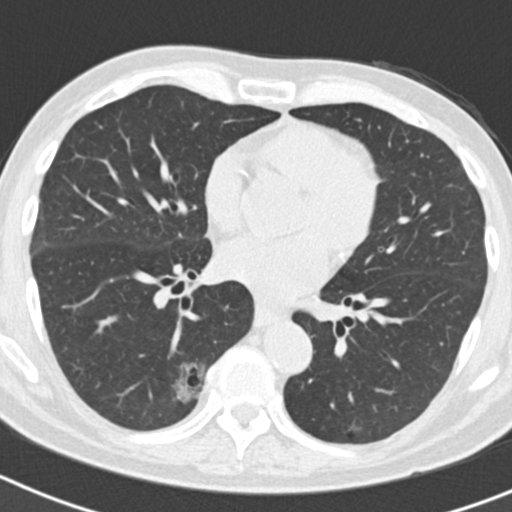
Chest CT, axial plane, 120 kVp, kernel B30f. Slice 93/186 from the bottom of the scan; thickness 2.00 mm; image width 300 mm.
Pulmonary nodule, outlined by one of the four readers. Box on this slice left=170, top=362, right=207, bottom=405, that reader's outline on this slice; longest diameter on this slice 27.5 mm. Ratings by that reader, for the whole nodule: texture 1/5 (non-solid); margin 2/5; sphericity 4/5; calcification absent; internal structure soft tissue; subtlety 5/5; malignancy likelihood 3/5. Scale key (1–5): texture non-solid→solid, margin indistinct→circumscribed, sphericity linear→round, subtlety extremely subtle→obvious, malignancy likelihood highly unlikely→highly suspicious of cancer. Box edges are in pixels from the top-left corner of the image.